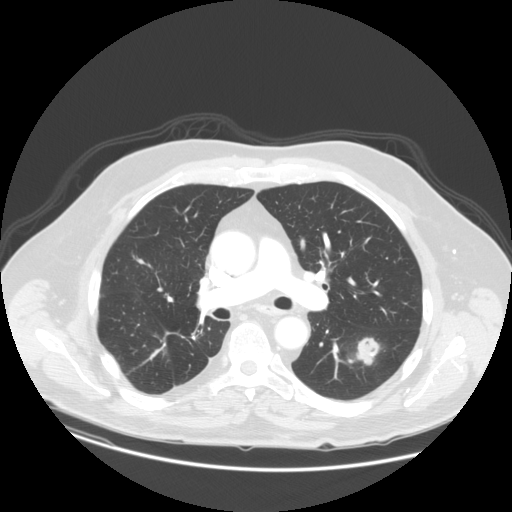
Chest CT, axial plane, 120 kVp, kernel STANDARD. Slice 76/140 from the bottom of the scan; thickness 2.50 mm; image width 420 mm.
Pulmonary nodule at left=347, top=337, right=384, bottom=367 (box = the union of the readers' outlines on this slice), outlined by all four readers; median longest diameter on this slice 24.3 mm (readers' outlines 22.9–31.9 mm). Median ratings and the readers' spread, for the whole nodule: texture 4/5 at the median of four readers, spread 3/5 (part-solid) to 5/5 (solid); margin 3/5 at the median of four readers, spread 3/5 to 4/5; sphericity 4/5 at the median of four readers, spread 3/5 (ovoid) to 5/5 (round); calcification absent, all four readers agreeing; internal structure soft tissue, all four readers agreeing; subtlety 5/5 from all four readers; median malignancy likelihood 4.5/5 (readers ranged 3–5). Scale key (1–5): texture non-solid→solid, margin indistinct→circumscribed, sphericity linear→round, subtlety extremely subtle→obvious, malignancy likelihood highly unlikely→highly suspicious of cancer. Box edges are in pixels from the top-left corner of the image.